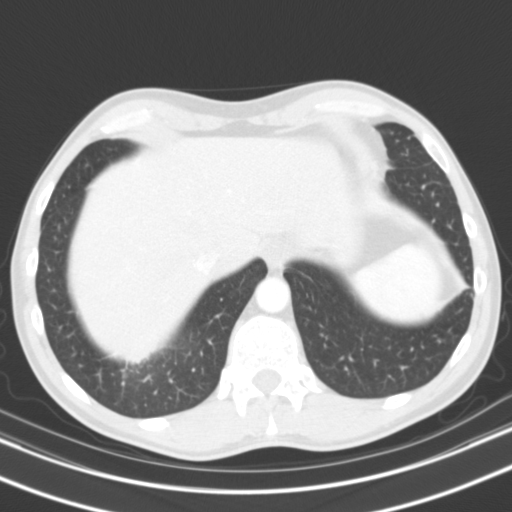
Slice 28/119 of a chest CT, counting up from the lowest; image width 333 mm, slice thickness 3.00 mm. Pulmonary nodule outlined by all four readers; box left=116, top=335, right=160, bottom=364 (the union of the readers' outlines on this slice); median longest diameter on this slice 23.1 mm (readers' outlines 18.1–31.2 mm). Ratings, median across the readers with their spread, for the whole nodule: texture 5/5 (solid) at the median of four readers, spread 4/5 to 5/5 (solid); margin 3.5/5 at the median of four readers, spread 2/5 to 4/5; sphericity 5/5 (round) from all four readers; calcification absent from all four readers; internal structure soft tissue from all four readers; subtlety 5/5, all four readers agreeing; median malignancy likelihood 4.5/5 (readers ranged 2–5). Scale key (1–5): texture non-solid→solid, margin indistinct→circumscribed, sphericity linear→round, subtlety extremely subtle→obvious, malignancy likelihood highly unlikely→highly suspicious of cancer. Box edges are in pixels from the top-left corner of the image.
Scan settings: 130 kVp, B31s reconstruction kernel.